Chest CT, axial plane, 120 kVp, kernel B30f. Slice 192/209 from the bottom of the scan; thickness 2.00 mm; image width 320 mm.
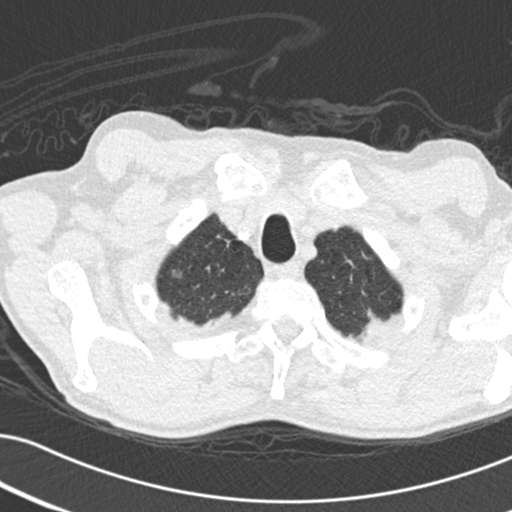
Pulmonary nodule outlined by two of the four readers; box left=171, top=268, right=182, bottom=278 (the union of the readers' outlines on this slice); the two outlines give a longest diameter on this slice between 7.6 and 8.4 mm. The readers' ratings, as ranges where they differ, for the whole nodule: texture from 1/5 (non-solid) to 4/5 across the two readers; margin from 2/5 to 4/5 across the two readers; sphericity from 3/5 (ovoid) to 4/5 across the two readers; calcification absent, both readers agreeing; internal structure soft tissue, both readers agreeing; subtlety 3–4/5 (the readers disagree); malignancy likelihood 3–4/5 (the readers disagree). Scale key (1–5): texture non-solid→solid, margin indistinct→circumscribed, sphericity linear→round, subtlety extremely subtle→obvious, malignancy likelihood highly unlikely→highly suspicious of cancer. Box edges are in pixels from the top-left corner of the image.